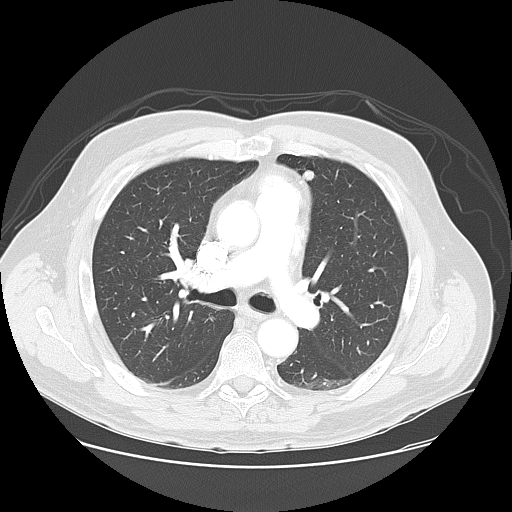
Axial slice 95 of 143 of a chest CT (slice 1 is the lowest), reconstructed with the LUNG kernel at 120 kVp; 2.50 mm slice thickness and 400 mm image width.
Pulmonary nodule outlined by all four readers; box left=302, top=169, right=315, bottom=182 (the union of the readers' outlines on this slice); median longest diameter on this slice 9.7 mm (readers' outlines 8.5–10.5 mm). Ratings, median across the readers with their spread, for the whole nodule: texture 5/5 (solid), all four readers agreeing; margin 4.5/5 at the median of four readers, spread 4/5 to 5/5 (circumscribed); median sphericity 4.5/5 (readers ranged 4/5 to 5/5 (round)); calcification: absent (two), non-central calcification (one), popcorn calcification (one); internal structure soft tissue from all four readers; subtlety 5/5 at the median of four readers, spread 4–5; median malignancy likelihood 2.5/5 (readers ranged 1–4). Scale key (1–5): texture non-solid→solid, margin indistinct→circumscribed, sphericity linear→round, subtlety extremely subtle→obvious, malignancy likelihood highly unlikely→highly suspicious of cancer. Box edges are in pixels from the top-left corner of the image.